Chest CT, axial plane, 120 kVp, kernel STANDARD. Slice 124/139 from the bottom of the scan; thickness 2.50 mm; image width 360 mm.
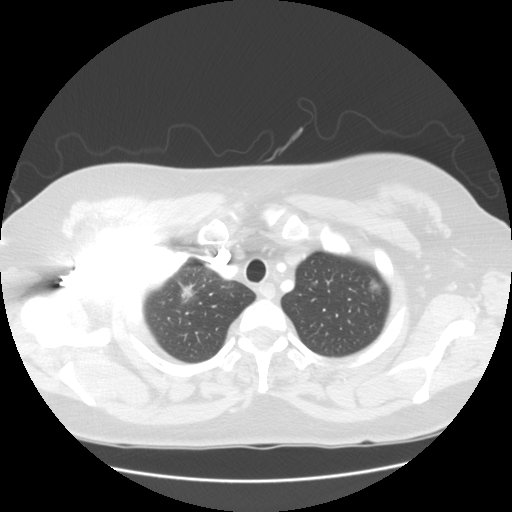
Two pulmonary nodules are outlined on this slice; from the image's left to its right: (1) Pulmonary nodule, outlined by all four readers. Box on this slice left=178, top=282, right=195, bottom=302, the union of the readers' outlines on this slice; median longest diameter on this slice 10.6 mm (readers' outlines 6.0–15.4 mm). Median ratings and the readers' spread, for the whole nodule: median texture 4.5/5 (readers ranged 3/5 (part-solid) to 5/5 (solid)); margin 4/5 at the median of four readers, spread 3/5 to 5/5 (circumscribed); sphericity 3.5/5 at the median of four readers, spread 3/5 (ovoid) to 5/5 (round); calcification absent, all four readers agreeing; internal structure soft tissue from all four readers; median subtlety 5/5 (readers ranged 4–5); median malignancy likelihood 4.5/5 (readers ranged 3–5). (2) Pulmonary nodule, outlined by two of the four readers. Box on this slice left=368, top=278, right=382, bottom=294, the union of the readers' outlines on this slice; the two outlines give a longest diameter on this slice between 10.1 and 12.3 mm. Ratings across the readers, for the whole nodule: texture from 1/5 (non-solid) to 4/5 across the two readers; margin from 1/5 (indistinct) to 4/5 across the two readers; sphericity from 4/5 to 5/5 (round) across the two readers; calcification absent, both readers agreeing; internal structure soft tissue from both readers; subtlety from 2/5 to 5/5 across the two readers; malignancy likelihood 3/5 from both readers. Scale key (1–5): texture non-solid→solid, margin indistinct→circumscribed, sphericity linear→round, subtlety extremely subtle→obvious, malignancy likelihood highly unlikely→highly suspicious of cancer. Box edges are in pixels from the top-left corner of the image.